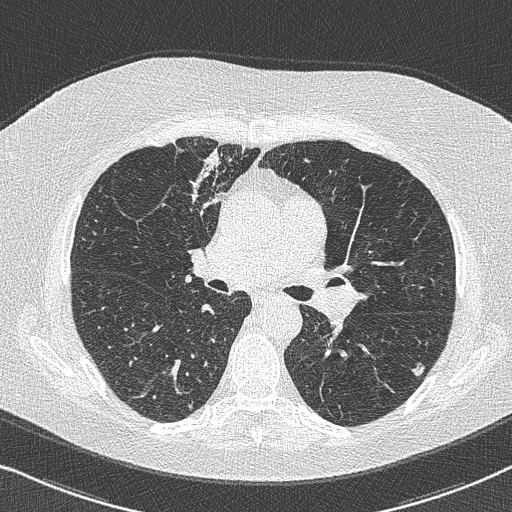
Chest CT, axial plane, 120 kVp, kernel B50f. Slice 451/733 from the bottom of the scan; thickness 0.60 mm; image width 326 mm.
Pulmonary nodule, outlined by all four readers. Box on this slice left=410, top=362, right=426, bottom=377, the union of the readers' outlines on this slice; longest diameter on this slice 9.5–10.4 mm across the four outlines. The readers' ratings, as ranges where they differ, for the whole nodule: texture 5/5 (solid) from all four readers; margin from 3/5 to 5/5 (circumscribed) across the four readers; sphericity from 3/5 (ovoid) to 5/5 (round) across the four readers; calcification absent from all four readers; internal structure soft tissue, all four readers agreeing; subtlety rated between 4 and 5 out of 5 by the four readers; malignancy likelihood 3–4/5 (the readers disagree). Scale key (1–5): texture non-solid→solid, margin indistinct→circumscribed, sphericity linear→round, subtlety extremely subtle→obvious, malignancy likelihood highly unlikely→highly suspicious of cancer. Box edges are in pixels from the top-left corner of the image.